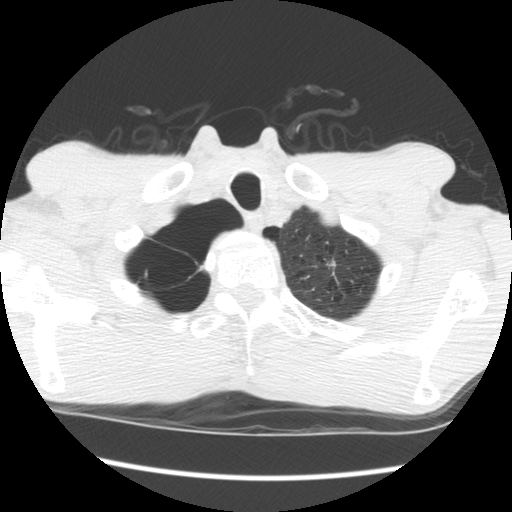
Axial slice 168 of 181 of a chest CT (slice 1 is the lowest), reconstructed with the STANDARD kernel at 120 kVp; 2.50 mm slice thickness and 330 mm image width.
Pulmonary nodule outlined by all four readers, three of them on this slice; box left=325, top=256, right=336, bottom=266 (the union of the readers' outlines on this slice); median longest diameter on this slice 5.3 mm (readers' outlines 1.8–8.7 mm). Median ratings and the readers' spread, for the whole nodule: texture 5/5 (solid) from all four readers; margin 4/5 at the median of four readers, spread 3/5 to 5/5 (circumscribed); sphericity 2/5 at the median of four readers, spread 2/5 to 3/5 (ovoid); calcification absent, all four readers agreeing; internal structure soft tissue from all four readers; subtlety 4/5 at the median of four readers, spread 3–4; median malignancy likelihood 3/5 (readers ranged 2–4). Scale key (1–5): texture non-solid→solid, margin indistinct→circumscribed, sphericity linear→round, subtlety extremely subtle→obvious, malignancy likelihood highly unlikely→highly suspicious of cancer. Box edges are in pixels from the top-left corner of the image.